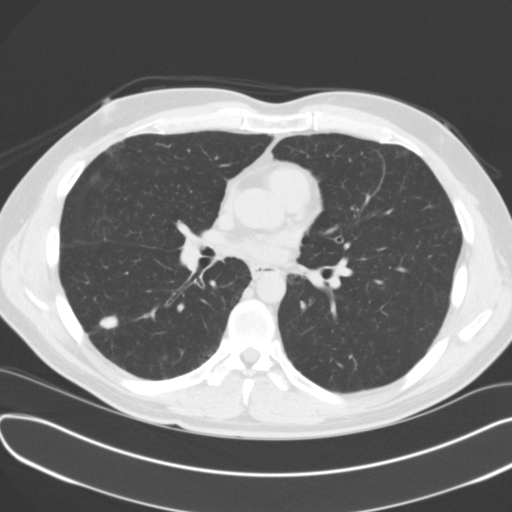
Slice 72/131 of a chest CT, counting up from the lowest; image width 369 mm, slice thickness 3.00 mm. Pulmonary nodule at left=100, top=315, right=119, bottom=329 (box = the union of the readers' outlines on this slice), outlined by all four readers; the four outlines give a longest diameter on this slice between 12.3 and 13.8 mm. The readers' ratings, as ranges where they differ, for the whole nodule: texture 5/5 (solid) from all four readers; margin from 2/5 to 5/5 (circumscribed) across the four readers; sphericity from 3/5 (ovoid) to 5/5 (round) across the four readers; calcification absent from all four readers; internal structure soft tissue, all four readers agreeing; subtlety rated between 4 and 5 out of 5 by the four readers; malignancy likelihood from 3/5 to 5/5 across the four readers. Scale key (1–5): texture non-solid→solid, margin indistinct→circumscribed, sphericity linear→round, subtlety extremely subtle→obvious, malignancy likelihood highly unlikely→highly suspicious of cancer. Box edges are in pixels from the top-left corner of the image.
Acquired at 120 kVp and reconstructed with the B31f kernel.